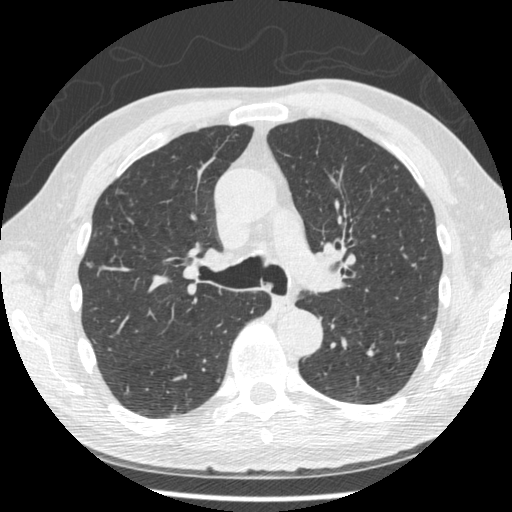
Axial slice 305 of 481 of a chest CT (slice 1 is the lowest), reconstructed with the STANDARD kernel at 120 kVp; 1.25 mm slice thickness and 340 mm image width.
Pulmonary nodule, outlined by one of the four readers. Box on this slice left=85, top=261, right=93, bottom=269, that reader's outline on this slice; longest diameter on this slice 7.1 mm. Ratings by that reader, for the whole nodule: texture 4/5; margin 5/5 (circumscribed); sphericity 4/5; calcification absent; internal structure soft tissue; subtlety 4/5; malignancy likelihood 4/5. Scale key (1–5): texture non-solid→solid, margin indistinct→circumscribed, sphericity linear→round, subtlety extremely subtle→obvious, malignancy likelihood highly unlikely→highly suspicious of cancer. Box edges are in pixels from the top-left corner of the image.